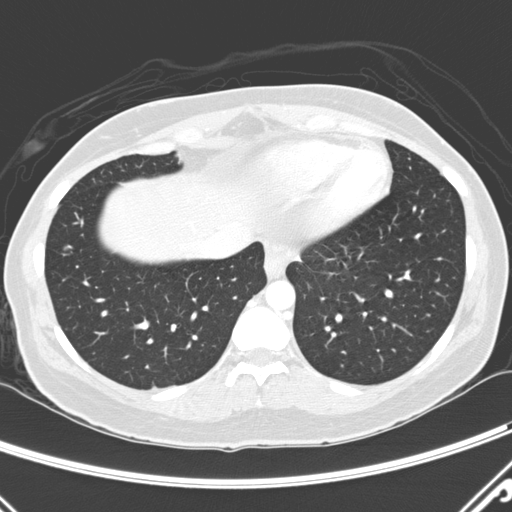
This is axial slice 82 of 290 (slice 1 is the lowest) of a chest CT; the image is 332 mm wide and the slice is 2.00 mm thick. Pulmonary nodule at left=61, top=246, right=68, bottom=251 (box = the union of the readers' outlines on this slice), outlined by two of the four readers; longest diameter on this slice 4.1 mm on average over the two outlines (3.5–4.7 mm). Ratings, by the readers' most common answer with dissent counted, for the whole nodule: texture 5/5 (solid), both readers agreeing; margin 5/5 (circumscribed) from both readers; sphericity split among the readers: 4/5 (one), 5/5 (round) (one); calcification absent, both readers agreeing; internal structure soft tissue, both readers agreeing; subtlety split among the readers: 4/5 (one), 5/5 (one); malignancy likelihood 3/5 from both readers. Scale key (1–5): texture non-solid→solid, margin indistinct→circumscribed, sphericity linear→round, subtlety extremely subtle→obvious, malignancy likelihood highly unlikely→highly suspicious of cancer. Box edges are in pixels from the top-left corner of the image.
Tube voltage 120 kVp; convolution kernel D.